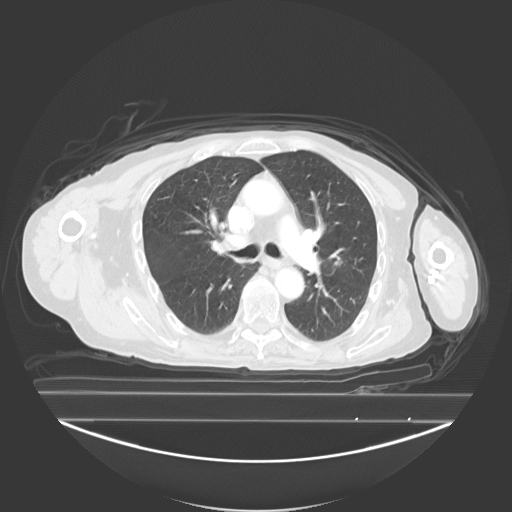
Axial chest CT slice 165 of 278 (counted from the lowest slice); 3.00 mm thick, image width 500 mm. Pulmonary nodule at left=334, top=260, right=341, bottom=266 (box = the union of the readers' outlines on this slice), outlined by three of the four readers, two of them on this slice; median longest diameter on this slice 6.5 mm (readers' outlines 5.5–7.4 mm). Median ratings and the readers' spread, for the whole nodule: median texture 5/5 (solid) (readers ranged 4/5 to 5/5 (solid)); margin 4/5 from all three readers; median sphericity 5/5 (round) (readers ranged 4/5 to 5/5 (round)); calcification absent, all three readers agreeing; internal structure soft tissue, all three readers agreeing; subtlety 4/5 at the median of three readers, spread 3–5; malignancy likelihood 3/5 at the median of three readers, spread 2–4. Scale key (1–5): texture non-solid→solid, margin indistinct→circumscribed, sphericity linear→round, subtlety extremely subtle→obvious, malignancy likelihood highly unlikely→highly suspicious of cancer. Box edges are in pixels from the top-left corner of the image.
Tube voltage 130 kVp; convolution kernel B40s.